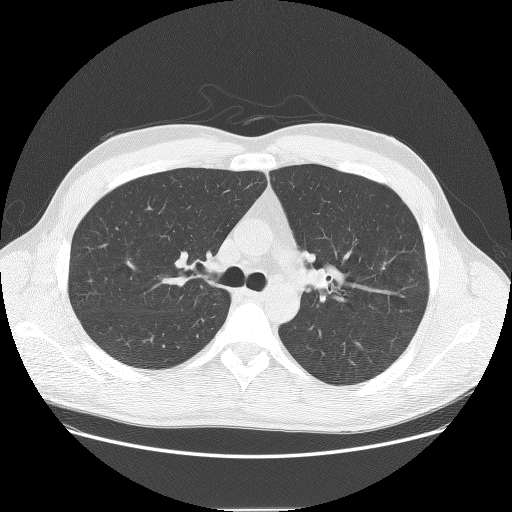
Slice 78/121 of a chest CT, counting up from the lowest; image width 390 mm, slice thickness 2.50 mm. Pulmonary nodule at left=305, top=287, right=311, bottom=293 (box = the union of the readers' outlines on this slice), outlined by two of the four readers; median longest diameter on this slice 5.0 mm (readers' outlines 4.4–5.5 mm). Ratings, median across the readers with their spread, for the whole nodule: texture 3.5/5 at the median of two readers, spread 3/5 (part-solid) to 4/5; margin 5/5 (circumscribed), both readers agreeing; sphericity 5/5 (round), both readers agreeing; calcification absent from both readers; internal structure soft tissue, both readers agreeing; subtlety 2/5 from both readers; malignancy likelihood 2.5/5 at the median of two readers, spread 2–3. Scale key (1–5): texture non-solid→solid, margin indistinct→circumscribed, sphericity linear→round, subtlety extremely subtle→obvious, malignancy likelihood highly unlikely→highly suspicious of cancer. Box edges are in pixels from the top-left corner of the image.
Tube voltage 140 kVp; convolution kernel BONE.